Axial slice 389 of 461 of a chest CT (slice 1 is the lowest), reconstructed with the STANDARD kernel at 120 kVp; 1.25 mm slice thickness and 300 mm image width.
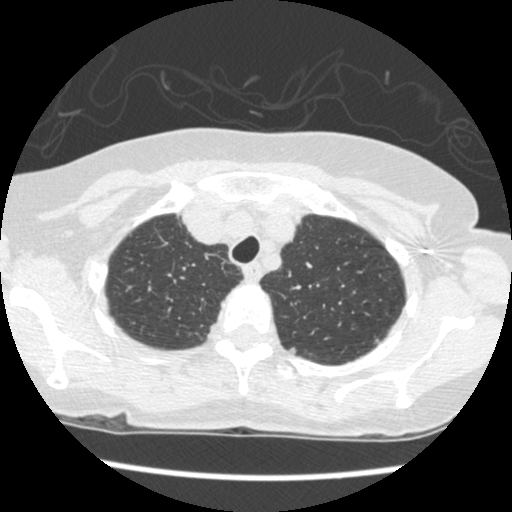
Pulmonary nodule outlined by all four readers; box left=288, top=347, right=296, bottom=355 (the union of the readers' outlines on this slice); longest diameter on this slice 3.4–5.4 mm across the four outlines. The readers' ratings, as ranges where they differ, for the whole nodule: texture 5/5 (solid) from all four readers; margin from 4/5 to 5/5 (circumscribed) across the four readers; sphericity from 3/5 (ovoid) to 5/5 (round) across the four readers; calcification absent from all four readers; internal structure soft tissue from all four readers; subtlety 3–4/5 (the readers disagree); malignancy likelihood from 1/5 to 4/5 across the four readers. Scale key (1–5): texture non-solid→solid, margin indistinct→circumscribed, sphericity linear→round, subtlety extremely subtle→obvious, malignancy likelihood highly unlikely→highly suspicious of cancer. Box edges are in pixels from the top-left corner of the image.